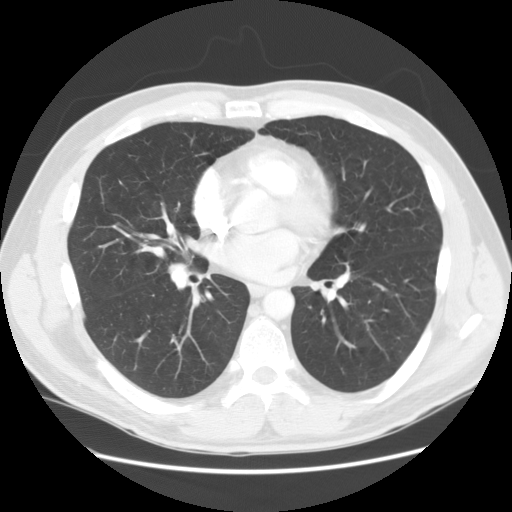
One axial slice (73 of 144, counting up from the lowest) of a chest CT acquired at 120 kVp with the STANDARD kernel; the image is 380 mm wide and the slice is 2.50 mm thick.
This slice carries no reader outline of a nodule 3 mm or larger.